Axial chest CT slice 183 of 328 (counted from the lowest slice); tube voltage 120 kVp, convolution kernel D; slices 2.00 mm thick, image width 380 mm.
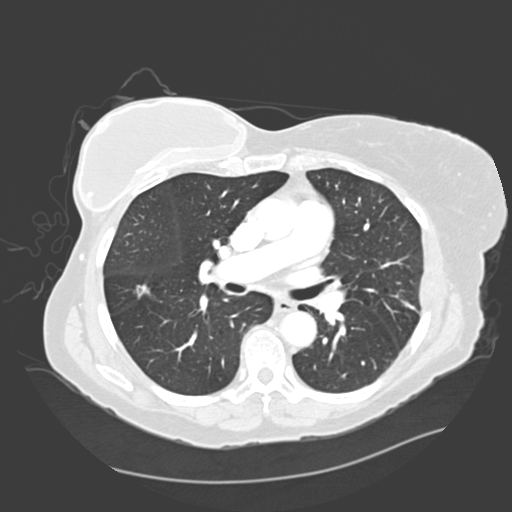
Pulmonary nodule outlined by all four readers; box left=133, top=284, right=151, bottom=300 (the union of the readers' outlines on this slice); longest diameter on this slice 10.6–13.7 mm across the four outlines. Ratings across the readers, for the whole nodule: texture from 3/5 (part-solid) to 5/5 (solid) across the four readers; margin from 2/5 to 4/5 across the four readers; sphericity from 2/5 to 3/5 (ovoid) across the four readers; calcification absent, all four readers agreeing; internal structure soft tissue, all four readers agreeing; subtlety 4–5/5 (the readers disagree); malignancy likelihood 3–5/5 (the readers disagree). Scale key (1–5): texture non-solid→solid, margin indistinct→circumscribed, sphericity linear→round, subtlety extremely subtle→obvious, malignancy likelihood highly unlikely→highly suspicious of cancer. Box edges are in pixels from the top-left corner of the image.